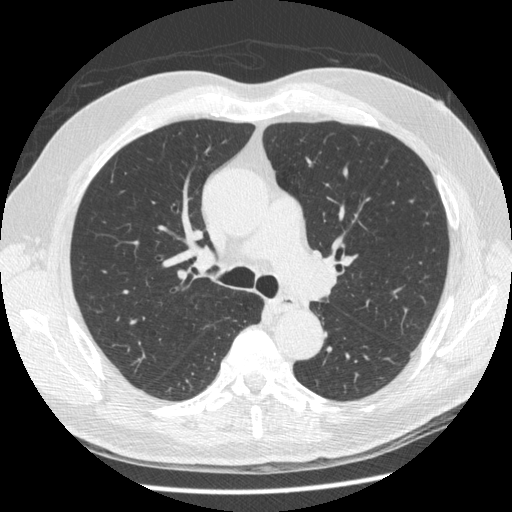
Slice 334/519 of a chest CT, counting up from the lowest; image width 360 mm, slice thickness 1.25 mm. None of the four readers outlined a nodule of 3 mm or more on this slice.
Tube voltage 120 kVp; convolution kernel STANDARD.